Axial slice 122 of 465 of a chest CT (slice 1 is the lowest), reconstructed with the STANDARD kernel at 120 kVp; 1.25 mm slice thickness and 300 mm image width.
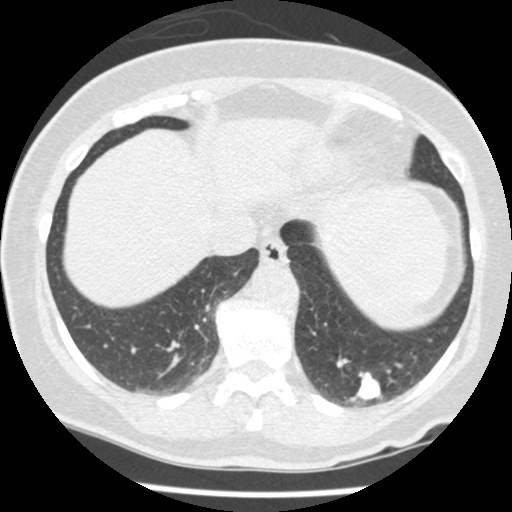
Pulmonary nodule, outlined by all four readers. Box on this slice left=356, top=372, right=382, bottom=400, the union of the readers' outlines on this slice; median longest diameter on this slice 16.8 mm (readers' outlines 14.7–17.0 mm). Median ratings and the readers' spread, for the whole nodule: texture 5/5 (solid) from all four readers; median margin 4/5 (readers ranged 3/5 to 5/5 (circumscribed)); median sphericity 4/5 (readers ranged 3/5 (ovoid) to 4/5); calcification: absent (two), solid calcification (one), central calcification (one); internal structure soft tissue, all four readers agreeing; subtlety 5/5 from all four readers; median malignancy likelihood 2.5/5 (readers ranged 1–5). Scale key (1–5): texture non-solid→solid, margin indistinct→circumscribed, sphericity linear→round, subtlety extremely subtle→obvious, malignancy likelihood highly unlikely→highly suspicious of cancer. Box edges are in pixels from the top-left corner of the image.